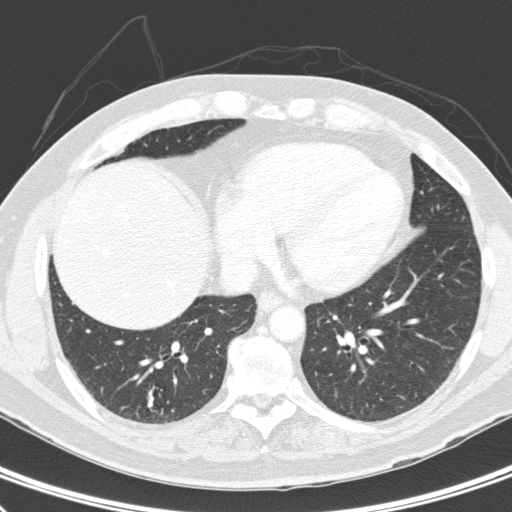
One axial slice (111 of 300, counting up from the lowest) of a chest CT acquired at 120 kVp with the D kernel; the image is 339 mm wide and the slice is 2.00 mm thick.
Pulmonary nodule outlined by all four readers; box left=147, top=392, right=153, bottom=407 (the union of the readers' outlines on this slice); median longest diameter on this slice 8.6 mm (readers' outlines 5.2–10.1 mm). Median ratings and the readers' spread, for the whole nodule: texture 5/5 (solid) at the median of four readers, spread 3/5 (part-solid) to 5/5 (solid); median margin 4/5 (readers ranged 3/5 to 4/5); median sphericity 3/5 (ovoid) (readers ranged 2/5 to 3/5 (ovoid)); calcification: solid calcification (two), absent (one), non-central calcification (one); internal structure soft tissue, all four readers agreeing; subtlety 4.5/5 at the median of four readers, spread 4–5; median malignancy likelihood 1/5 (readers ranged 1–4). Scale key (1–5): texture non-solid→solid, margin indistinct→circumscribed, sphericity linear→round, subtlety extremely subtle→obvious, malignancy likelihood highly unlikely→highly suspicious of cancer. Box edges are in pixels from the top-left corner of the image.